Chest CT, axial plane, 130 kVp, kernel B31s. Slice 97/109 from the bottom of the scan; thickness 3.00 mm; image width 322 mm.
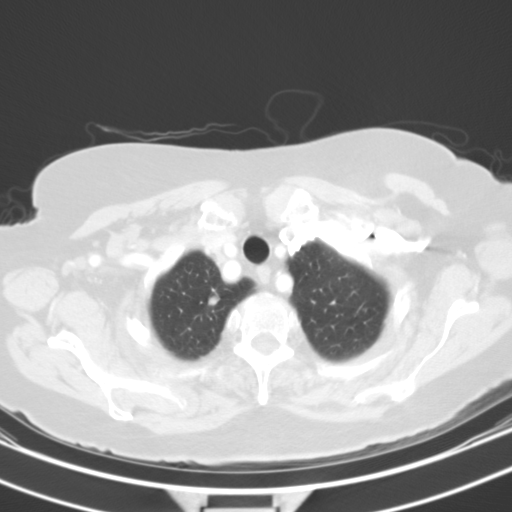
Pulmonary nodule, outlined by all four readers. Box on this slice left=208, top=296, right=219, bottom=305, the union of the readers' outlines on this slice; median longest diameter on this slice 6.8 mm (readers' outlines 5.9–8.1 mm). Ratings, median across the readers with their spread, for the whole nodule: texture 5/5 (solid) at the median of four readers, spread 4/5 to 5/5 (solid); median margin 5/5 (circumscribed) (readers ranged 4/5 to 5/5 (circumscribed)); median sphericity 4/5 (readers ranged 3/5 (ovoid) to 5/5 (round)); calcification absent from all four readers; internal structure soft tissue, all four readers agreeing; median subtlety 4/5 (readers ranged 3–5); median malignancy likelihood 3.5/5 (readers ranged 2–4). Scale key (1–5): texture non-solid→solid, margin indistinct→circumscribed, sphericity linear→round, subtlety extremely subtle→obvious, malignancy likelihood highly unlikely→highly suspicious of cancer. Box edges are in pixels from the top-left corner of the image.